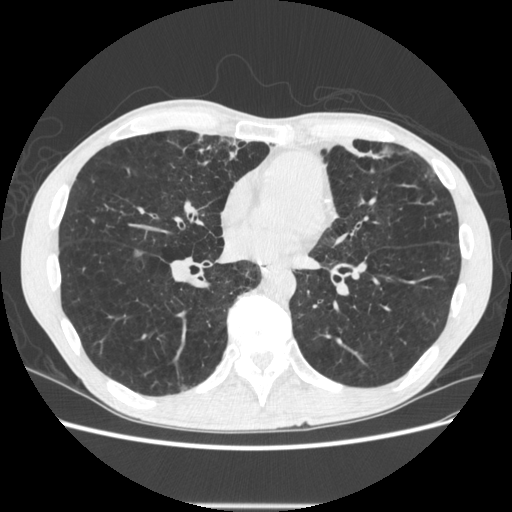
Axial chest CT slice 272 of 605 (counted from the lowest slice); tube voltage 120 kVp, convolution kernel STANDARD; slices 1.25 mm thick, image width 360 mm.
Pulmonary nodule, outlined by two of the four readers, one of them on this slice. Box on this slice left=180, top=385, right=187, bottom=390, the one reader's outline on this slice; longest diameter on this slice 5.4 mm. Ratings, median across the readers with their spread, for the whole nodule: texture 5/5 (solid), both readers agreeing; margin 5/5 (circumscribed) from both readers; median sphericity 3.5/5 (readers ranged 3/5 (ovoid) to 4/5); calcification absent, both readers agreeing; internal structure soft tissue, both readers agreeing; subtlety 4/5, both readers agreeing; malignancy likelihood 3/5 from both readers. Scale key (1–5): texture non-solid→solid, margin indistinct→circumscribed, sphericity linear→round, subtlety extremely subtle→obvious, malignancy likelihood highly unlikely→highly suspicious of cancer. Box edges are in pixels from the top-left corner of the image.